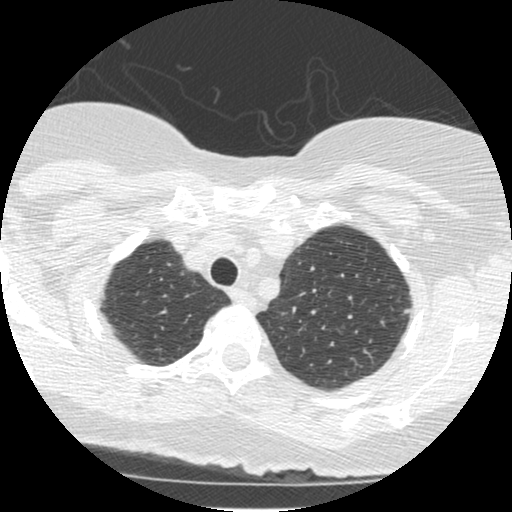
Chest CT, axial plane, 120 kVp, kernel STANDARD. Slice 304/372 from the bottom of the scan; thickness 1.25 mm; image width 300 mm.
Pulmonary nodule, outlined by one of the four readers. Box on this slice left=405, top=308, right=411, bottom=314, that reader's outline on this slice; longest diameter on this slice 4.1 mm. Ratings by that reader, for the whole nodule: texture 5/5 (solid); margin 4/5; sphericity 3/5 (ovoid); calcification absent; internal structure soft tissue; subtlety 5/5; malignancy likelihood 3/5. Scale key (1–5): texture non-solid→solid, margin indistinct→circumscribed, sphericity linear→round, subtlety extremely subtle→obvious, malignancy likelihood highly unlikely→highly suspicious of cancer. Box edges are in pixels from the top-left corner of the image.